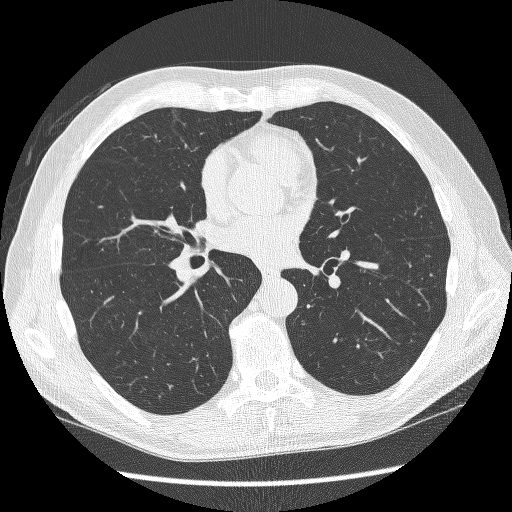
One axial slice (134 of 261, counting up from the lowest) of a chest CT acquired at 120 kVp with the BONE kernel; the image is 353 mm wide and the slice is 1.25 mm thick.
The readers outlined no nodule of 3 mm or more on this slice.